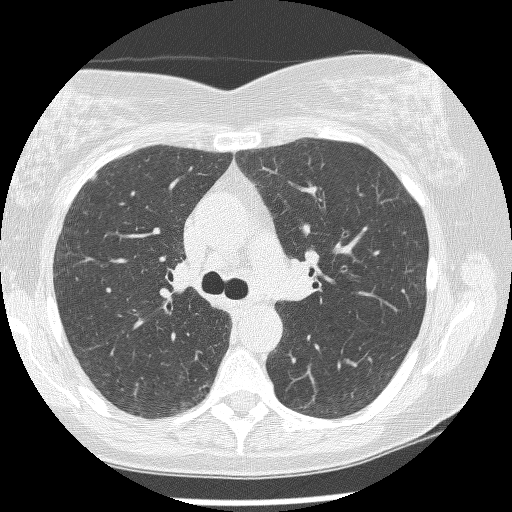
Slice 189/270 of a chest CT, counting up from the lowest; image width 309 mm, slice thickness 1.25 mm. Pulmonary nodule, outlined by all four readers, two of them on this slice. Box on this slice left=90, top=173, right=98, bottom=180, the union of the readers' outlines on this slice; longest diameter on this slice 5.0 mm on average over the two outlines (4.4–5.7 mm). The readers' prevailing ratings and who disagreed, for the whole nodule: texture 5/5 (solid) by three of four readers; the rest gave 4/5 (one); margin split among the readers: 4/5 (two), 5/5 (circumscribed) (two); sphericity 4/5 by two of four readers; the rest gave 3/5 (ovoid) (one), 5/5 (round) (one); calcification absent, all four readers agreeing; internal structure soft tissue from all four readers; subtlety 4/5 by three of four readers; the rest gave 3/5 (one); malignancy likelihood 3/5 by three of four readers; the rest gave 4/5 (one). Scale key (1–5): texture non-solid→solid, margin indistinct→circumscribed, sphericity linear→round, subtlety extremely subtle→obvious, malignancy likelihood highly unlikely→highly suspicious of cancer. Box edges are in pixels from the top-left corner of the image.
Acquired at 120 kVp and reconstructed with the BONE kernel.